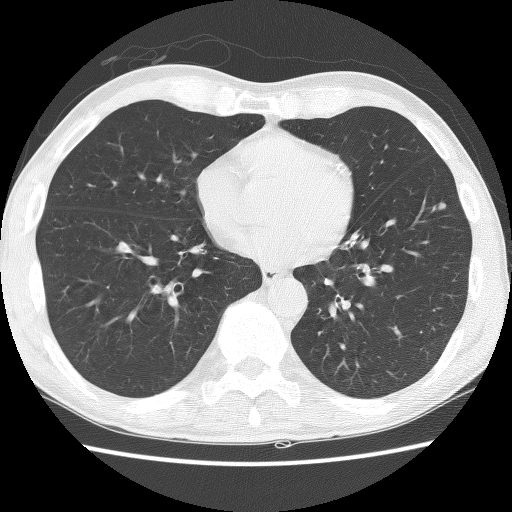
Chest CT, axial plane, 140 kVp, kernel BONE. Slice 49/136 from the bottom of the scan; thickness 2.50 mm; image width 331 mm.
Pulmonary nodule at left=439, top=201, right=447, bottom=210 (box = the union of the readers' outlines on this slice), outlined by all four readers; median longest diameter on this slice 5.7 mm (readers' outlines 5.0–5.8 mm). Median ratings and the readers' spread, for the whole nodule: median texture 5/5 (solid) (readers ranged 4/5 to 5/5 (solid)); median margin 5/5 (circumscribed) (readers ranged 4/5 to 5/5 (circumscribed)); median sphericity 3/5 (ovoid) (readers ranged 3/5 (ovoid) to 4/5); calcification absent, all four readers agreeing; internal structure soft tissue from all four readers; subtlety 4.5/5 at the median of four readers, spread 4–5; median malignancy likelihood 4/5 (readers ranged 3–4). Scale key (1–5): texture non-solid→solid, margin indistinct→circumscribed, sphericity linear→round, subtlety extremely subtle→obvious, malignancy likelihood highly unlikely→highly suspicious of cancer. Box edges are in pixels from the top-left corner of the image.